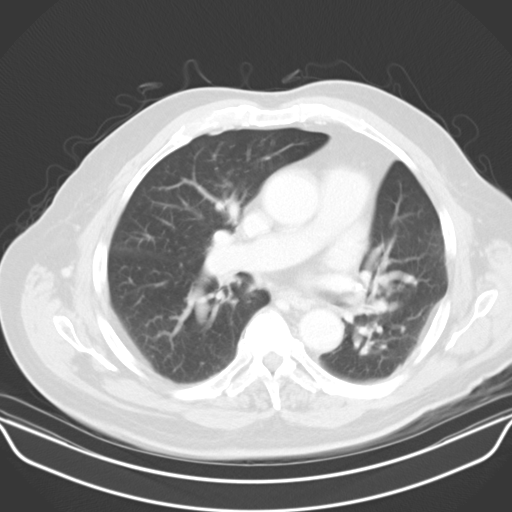
Axial chest CT slice 40 of 65 (counted from the lowest slice); tube voltage 130 kVp, convolution kernel B30s; slices 5.00 mm thick, image width 396 mm.
This slice carries no reader outline of a nodule 3 mm or larger.